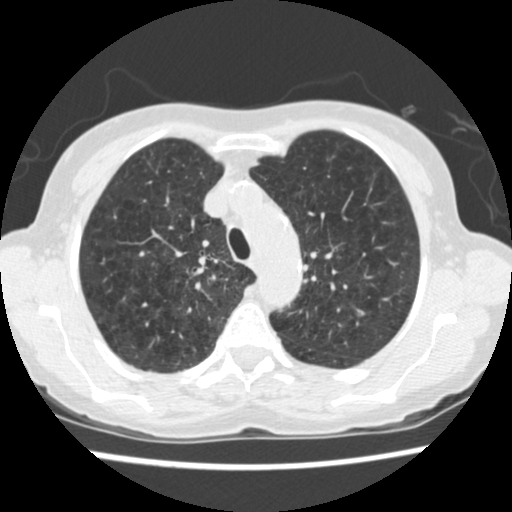
Chest CT, axial plane, 120 kVp, kernel STANDARD. Slice 406/541 from the bottom of the scan; thickness 1.25 mm; image width 300 mm.
Pulmonary nodule, outlined by two of the four readers. Box on this slice left=358, top=311, right=363, bottom=316, the union of the readers' outlines on this slice; longest diameter on this slice 2.8 mm on average over the two outlines (1.9–3.8 mm). Ratings, by the readers' most common answer with dissent counted, for the whole nodule: texture 5/5 (solid) from both readers; margin 5/5 (circumscribed), both readers agreeing; sphericity split among the readers: 3/5 (ovoid) (one), 5/5 (round) (one); calcification split among the readers: absent (one), solid calcification (one); internal structure soft tissue from both readers; subtlety split among the readers: 2/5 (one), 5/5 (one); malignancy likelihood split among the readers: 1/5 (one), 3/5 (one). Scale key (1–5): texture non-solid→solid, margin indistinct→circumscribed, sphericity linear→round, subtlety extremely subtle→obvious, malignancy likelihood highly unlikely→highly suspicious of cancer. Box edges are in pixels from the top-left corner of the image.